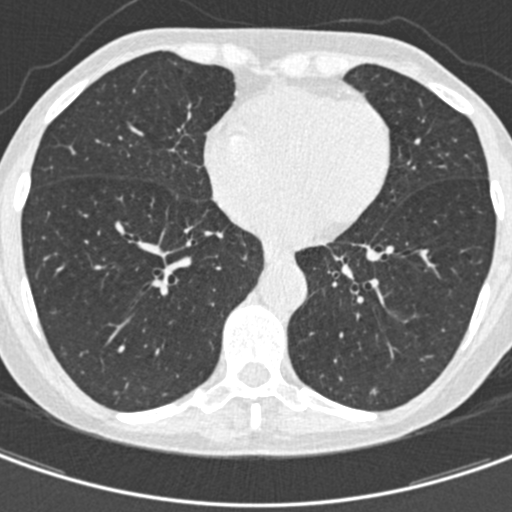
Slice 177/429 of a chest CT, counting up from the lowest; image width 275 mm, slice thickness 0.75 mm. Pulmonary nodule, outlined by two of the four readers. Box on this slice left=371, top=388, right=377, bottom=394, the union of the readers' outlines on this slice; median longest diameter on this slice 3.4 mm (readers' outlines 3.4 mm). Median ratings and the readers' spread, for the whole nodule: median texture 4/5 (readers ranged 3/5 (part-solid) to 5/5 (solid)); margin 4/5 at the median of two readers, spread 3/5 to 5/5 (circumscribed); median sphericity 4.5/5 (readers ranged 4/5 to 5/5 (round)); calcification absent from both readers; internal structure soft tissue, both readers agreeing; median subtlety 3.5/5 (readers ranged 3–4); malignancy likelihood 2.5/5 at the median of two readers, spread 2–3. Scale key (1–5): texture non-solid→solid, margin indistinct→circumscribed, sphericity linear→round, subtlety extremely subtle→obvious, malignancy likelihood highly unlikely→highly suspicious of cancer. Box edges are in pixels from the top-left corner of the image.
Tube voltage 120 kVp; convolution kernel B30f.